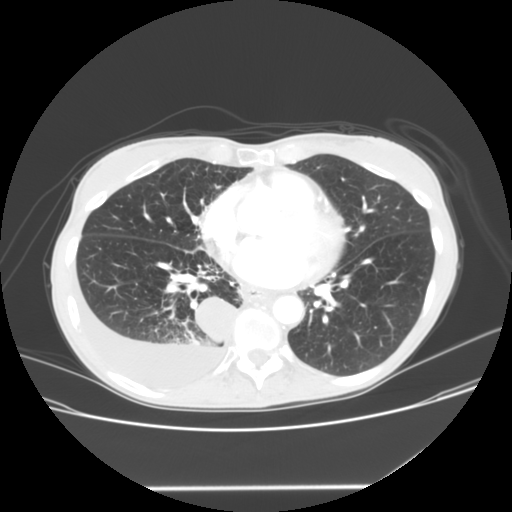
Axial slice 57 of 133 of a chest CT (slice 1 is the lowest), reconstructed with the STANDARD kernel at 120 kVp; 2.50 mm slice thickness and 360 mm image width.
Pulmonary nodule at left=195, top=296, right=236, bottom=342 (box = the union of the readers' outlines on this slice), outlined by two of the four readers; longest diameter on this slice 33.0 mm on average over the two outlines (33.0–33.1 mm). Ratings, by the readers' most common answer with dissent counted, for the whole nodule: texture split among the readers: 4/5 (one), 5/5 (solid) (one); margin 5/5 (circumscribed), both readers agreeing; sphericity split among the readers: 4/5 (one), 5/5 (round) (one); calcification absent, both readers agreeing; internal structure soft tissue from both readers; subtlety 5/5 from both readers; malignancy likelihood split among the readers: 2/5 (one), 3/5 (one). Scale key (1–5): texture non-solid→solid, margin indistinct→circumscribed, sphericity linear→round, subtlety extremely subtle→obvious, malignancy likelihood highly unlikely→highly suspicious of cancer. Box edges are in pixels from the top-left corner of the image.